Axial slice 85 of 113 of a chest CT (slice 1 is the lowest), reconstructed with the STANDARD kernel at 120 kVp; 2.50 mm slice thickness and 380 mm image width.
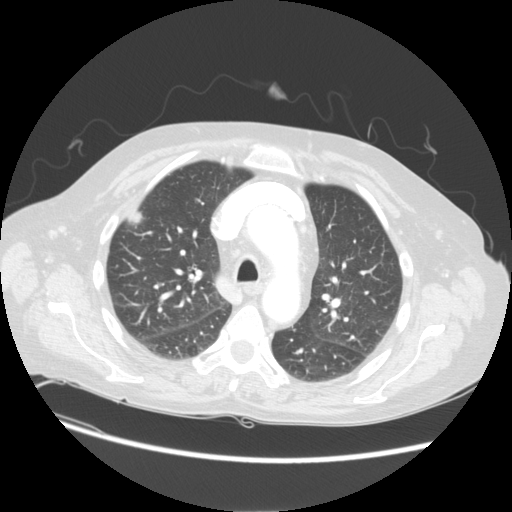
Pulmonary nodule at left=125, top=210, right=143, bottom=227 (box = the union of the readers' outlines on this slice), outlined by three of the four readers; longest diameter on this slice 13.5 mm on average over the three outlines (11.0–14.8 mm). The readers' prevailing ratings and who disagreed, for the whole nodule: texture 5/5 (solid), all three readers agreeing; margin 5/5 (circumscribed), all three readers agreeing; sphericity split among the readers: 3/5 (ovoid) (one), 4/5 (one), 5/5 (round) (one); calcification absent, all three readers agreeing; internal structure soft tissue from all three readers; subtlety split among the readers: 3/5 (one), 4/5 (one), 5/5 (one); most readers (two of three) put malignancy likelihood at 2/5, others 5/5 (one). Scale key (1–5): texture non-solid→solid, margin indistinct→circumscribed, sphericity linear→round, subtlety extremely subtle→obvious, malignancy likelihood highly unlikely→highly suspicious of cancer. Box edges are in pixels from the top-left corner of the image.